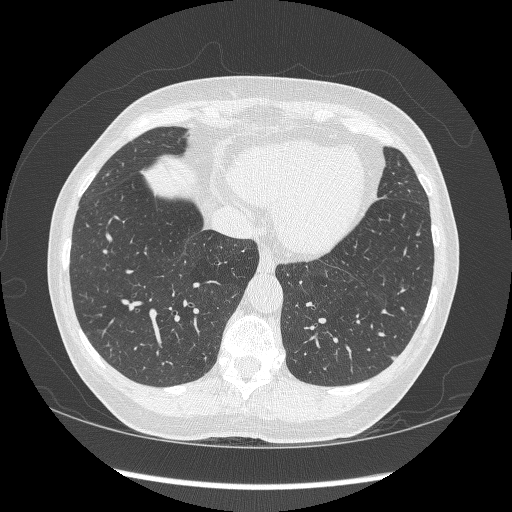
Axial chest CT slice 102 of 268 (counted from the lowest slice); tube voltage 120 kVp, convolution kernel BONE; slices 1.25 mm thick, image width 360 mm.
Pulmonary nodule at left=390, top=355, right=397, bottom=362 (box = the union of the readers' outlines on this slice), outlined by all four readers; longest diameter on this slice 4.2 mm on average over the four outlines (3.5–5.4 mm). Ratings, by the readers' most common answer with dissent counted, for the whole nodule: texture 5/5 (solid) from all four readers; most readers (three of four) put margin at 5/5 (circumscribed), others 4/5 (one); sphericity split among the readers: 4/5 (two), 5/5 (round) (two); calcification absent from all four readers; internal structure soft tissue from all four readers; subtlety 4/5 by two of four readers; the rest gave 3/5 (one), 5/5 (one); most readers (three of four) put malignancy likelihood at 3/5, others 2/5 (one). Scale key (1–5): texture non-solid→solid, margin indistinct→circumscribed, sphericity linear→round, subtlety extremely subtle→obvious, malignancy likelihood highly unlikely→highly suspicious of cancer. Box edges are in pixels from the top-left corner of the image.